One axial slice (192 of 276, counting up from the lowest) of a chest CT acquired at 120 kVp with the D kernel; the image is 316 mm wide and the slice is 2.00 mm thick.
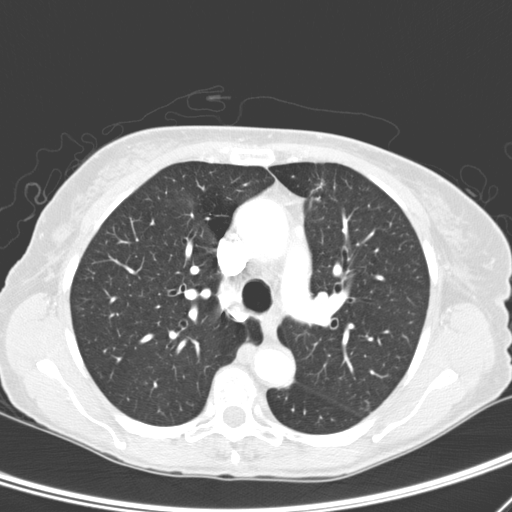
Pulmonary nodule, outlined by three of the four readers, one of them on this slice. Box on this slice left=311, top=179, right=325, bottom=193, the one reader's outline on this slice; longest diameter on this slice 11.4 mm. The readers' prevailing ratings and who disagreed, for the whole nodule: texture 4/5 by two of three readers; the rest gave 5/5 (solid) (one); margin 2/5 by two of three readers; the rest gave 4/5 (one); sphericity 3/5 (ovoid) by two of three readers; the rest gave 4/5 (one); calcification absent, all three readers agreeing; internal structure soft tissue from all three readers; subtlety 5/5 from all three readers; malignancy likelihood 5/5 from all three readers. Scale key (1–5): texture non-solid→solid, margin indistinct→circumscribed, sphericity linear→round, subtlety extremely subtle→obvious, malignancy likelihood highly unlikely→highly suspicious of cancer. Box edges are in pixels from the top-left corner of the image.